Axial chest CT slice 116 of 158 (counted from the lowest slice); tube voltage 120 kVp, convolution kernel STANDARD; slices 2.50 mm thick, image width 370 mm.
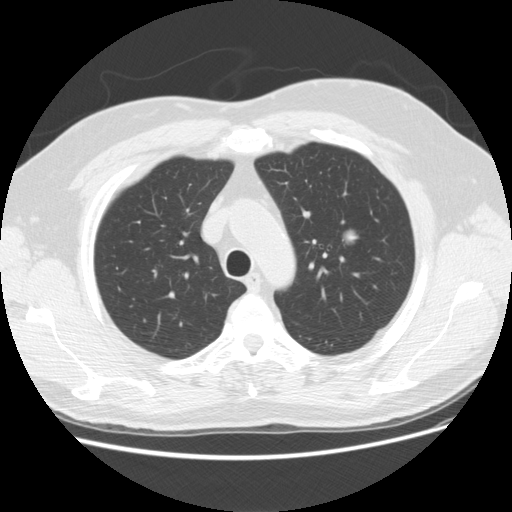
Pulmonary nodule, outlined by all four readers. Box on this slice left=342, top=228, right=359, bottom=247, the union of the readers' outlines on this slice; longest diameter on this slice 10.7 mm on average over the four outlines (8.5–14.0 mm). Ratings, by the readers' most common answer with dissent counted, for the whole nodule: texture 5/5 (solid), all four readers agreeing; margin 5/5 (circumscribed), all four readers agreeing; sphericity 5/5 (round) by three of four readers; the rest gave 4/5 (one); calcification absent from all four readers; internal structure soft tissue, all four readers agreeing; subtlety 5/5, all four readers agreeing; malignancy likelihood 4/5 by two of four readers; the rest gave 2/5 (one), 5/5 (one). Scale key (1–5): texture non-solid→solid, margin indistinct→circumscribed, sphericity linear→round, subtlety extremely subtle→obvious, malignancy likelihood highly unlikely→highly suspicious of cancer. Box edges are in pixels from the top-left corner of the image.